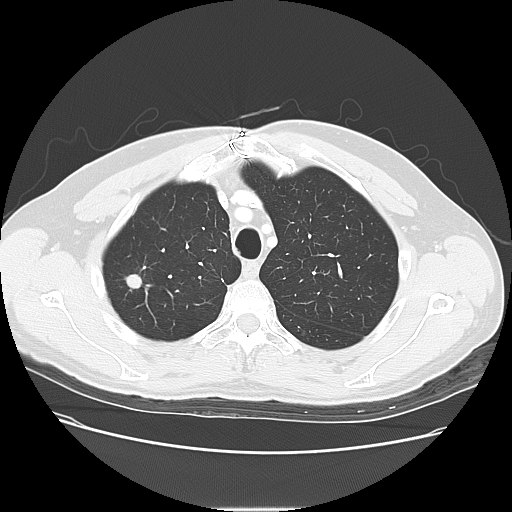
Slice 93/117 of a chest CT, counting up from the lowest; image width 370 mm, slice thickness 2.50 mm. Pulmonary nodule, outlined by all four readers. Box on this slice left=124, top=273, right=143, bottom=290, the union of the readers' outlines on this slice; median longest diameter on this slice 12.7 mm (readers' outlines 12.0–14.5 mm). Median ratings and the readers' spread, for the whole nodule: texture 5/5 (solid), all four readers agreeing; median margin 4/5 (readers ranged 4/5 to 5/5 (circumscribed)); median sphericity 4.5/5 (readers ranged 4/5 to 5/5 (round)); calcification: absent (three), solid calcification (one); internal structure soft tissue from all four readers; median subtlety 5/5 (readers ranged 4–5); median malignancy likelihood 3.5/5 (readers ranged 1–4). Scale key (1–5): texture non-solid→solid, margin indistinct→circumscribed, sphericity linear→round, subtlety extremely subtle→obvious, malignancy likelihood highly unlikely→highly suspicious of cancer. Box edges are in pixels from the top-left corner of the image.
Tube voltage 120 kVp; convolution kernel LUNG.